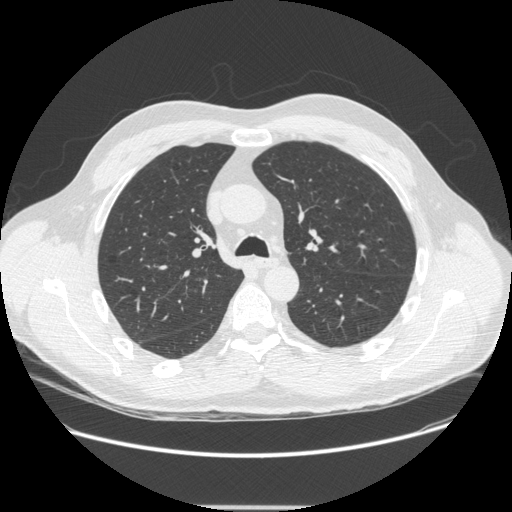
One axial slice (362 of 548, counting up from the lowest) of a chest CT acquired at 120 kVp with the STANDARD kernel; the image is 400 mm wide and the slice is 1.25 mm thick.
The readers outlined no nodule of 3 mm or more on this slice.